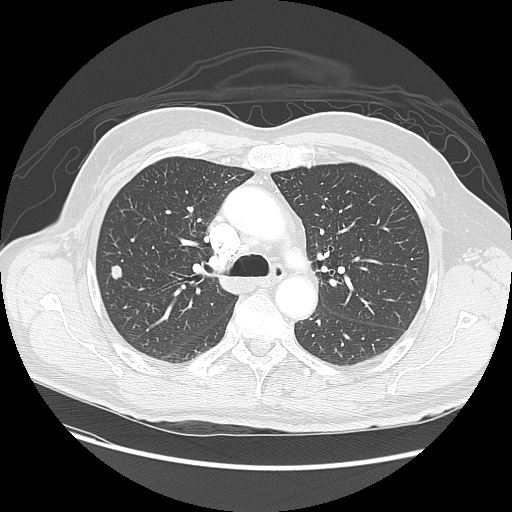
Axial chest CT slice 83 of 135 (counted from the lowest slice); tube voltage 120 kVp, convolution kernel LUNG; slices 2.50 mm thick, image width 400 mm.
Pulmonary nodule outlined by all four readers; box left=111, top=265, right=122, bottom=280 (the union of the readers' outlines on this slice); longest diameter on this slice 11.7 mm on average over the four outlines (11.4–12.2 mm). Ratings, by the readers' most common answer with dissent counted, for the whole nodule: texture 5/5 (solid) from all four readers; margin 5/5 (circumscribed) by three of four readers; the rest gave 4/5 (one); sphericity split among the readers: 3/5 (ovoid) (two), 4/5 (two); calcification absent, all four readers agreeing; internal structure soft tissue from all four readers; subtlety 5/5 by three of four readers; the rest gave 4/5 (one); most readers (three of four) put malignancy likelihood at 4/5, others 2/5 (one). Scale key (1–5): texture non-solid→solid, margin indistinct→circumscribed, sphericity linear→round, subtlety extremely subtle→obvious, malignancy likelihood highly unlikely→highly suspicious of cancer. Box edges are in pixels from the top-left corner of the image.